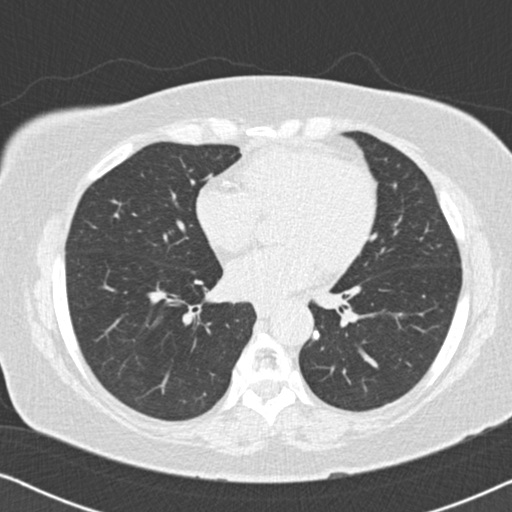
Axial chest CT slice 96 of 177 (counted from the lowest slice); 2.00 mm thick, image width 329 mm. Pulmonary nodule, outlined by two of the four readers. Box on this slice left=315, top=332, right=318, bottom=337, the union of the readers' outlines on this slice; longest diameter on this slice 3.7 mm on average over the two outlines (3.7 mm). The readers' prevailing ratings and who disagreed, for the whole nodule: texture 5/5 (solid) from both readers; margin 5/5 (circumscribed), both readers agreeing; sphericity 5/5 (round), both readers agreeing; calcification solid calcification from both readers; internal structure soft tissue, both readers agreeing; subtlety split among the readers: 4/5 (one), 5/5 (one); malignancy likelihood 1/5 from both readers. Scale key (1–5): texture non-solid→solid, margin indistinct→circumscribed, sphericity linear→round, subtlety extremely subtle→obvious, malignancy likelihood highly unlikely→highly suspicious of cancer. Box edges are in pixels from the top-left corner of the image.
Tube voltage 120 kVp; convolution kernel B30f.